One axial slice (99 of 145, counting up from the lowest) of a chest CT acquired at 120 kVp with the STANDARD kernel; the image is 320 mm wide and the slice is 2.50 mm thick.
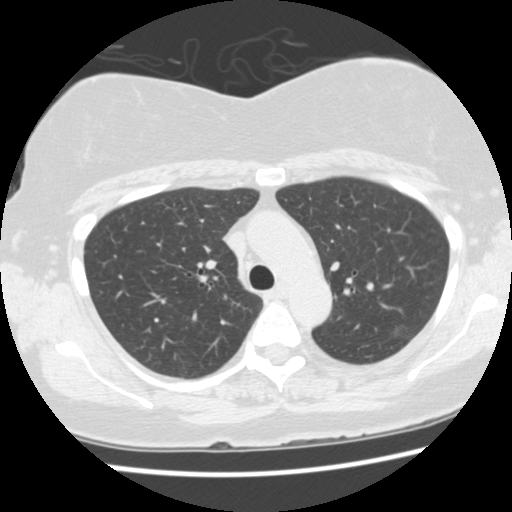
Pulmonary nodule outlined by one of the four readers; box left=394, top=323, right=409, bottom=337 (that reader's outline on this slice); longest diameter on this slice 10.3 mm. That reader's ratings, for the whole nodule: texture 1/5 (non-solid); margin 1/5 (indistinct); sphericity 3/5 (ovoid); calcification absent; internal structure soft tissue; subtlety 4/5; malignancy likelihood 2/5. Scale key (1–5): texture non-solid→solid, margin indistinct→circumscribed, sphericity linear→round, subtlety extremely subtle→obvious, malignancy likelihood highly unlikely→highly suspicious of cancer. Box edges are in pixels from the top-left corner of the image.